Axial chest CT slice 220 of 266 (counted from the lowest slice); tube voltage 120 kVp, convolution kernel D; slices 1.00 mm thick, image width 342 mm.
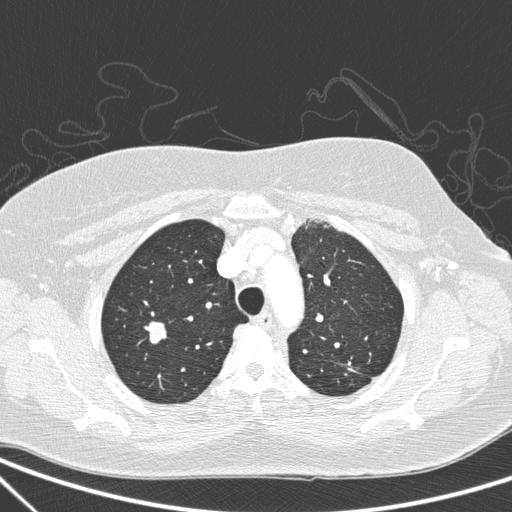
Pulmonary nodule, outlined by all four readers. Box on this slice left=144, top=321, right=167, bottom=344, the union of the readers' outlines on this slice; median longest diameter on this slice 16.3 mm (readers' outlines 15.6–16.9 mm). Median ratings and the readers' spread, for the whole nodule: texture 5/5 (solid) from all four readers; margin 3/5 at the median of four readers, spread 2/5 to 5/5 (circumscribed); median sphericity 4/5 (readers ranged 3/5 (ovoid) to 5/5 (round)); calcification absent, all four readers agreeing; internal structure soft tissue from all four readers; subtlety 5/5 from all four readers; median malignancy likelihood 5/5 (readers ranged 2–5). Scale key (1–5): texture non-solid→solid, margin indistinct→circumscribed, sphericity linear→round, subtlety extremely subtle→obvious, malignancy likelihood highly unlikely→highly suspicious of cancer. Box edges are in pixels from the top-left corner of the image.